Axial chest CT slice 81 of 246 (counted from the lowest slice); tube voltage 120 kVp, convolution kernel BONE; slices 1.25 mm thick, image width 290 mm.
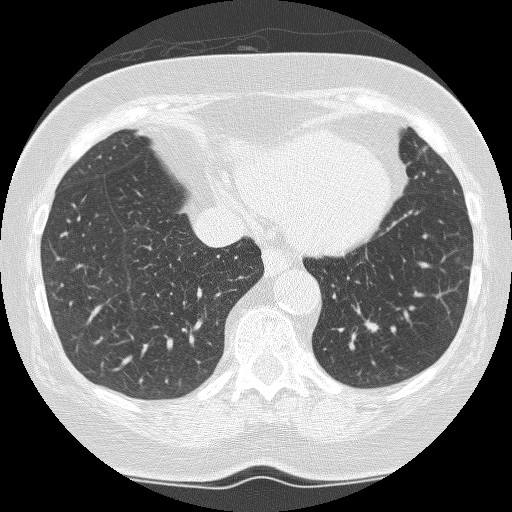
Pulmonary nodule at left=364, top=320, right=379, bottom=333 (box = the union of the readers' outlines on this slice), outlined by all four readers, two of them on this slice; longest diameter on this slice 8.5 mm on average over the two outlines (7.6–9.4 mm). The readers' prevailing ratings and who disagreed, for the whole nodule: texture 5/5 (solid), all four readers agreeing; margin split among the readers: 2/5 (two), 4/5 (two); sphericity 4/5 by two of four readers; the rest gave 2/5 (one), 3/5 (ovoid) (one); calcification absent, all four readers agreeing; internal structure soft tissue from all four readers; subtlety split among the readers: 4/5 (two), 5/5 (two); malignancy likelihood 5/5 by two of four readers; the rest gave 3/5 (one), 4/5 (one). Scale key (1–5): texture non-solid→solid, margin indistinct→circumscribed, sphericity linear→round, subtlety extremely subtle→obvious, malignancy likelihood highly unlikely→highly suspicious of cancer. Box edges are in pixels from the top-left corner of the image.